One axial slice (192 of 465, counting up from the lowest) of a chest CT acquired at 120 kVp with the STANDARD kernel; the image is 360 mm wide and the slice is 1.25 mm thick.
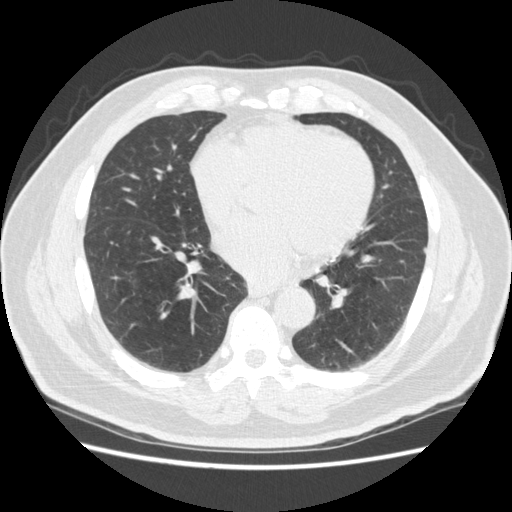
Pulmonary nodule at left=423, top=247, right=426, bottom=254 (box = that reader's outline on this slice), outlined by one of the four readers; longest diameter on this slice 5.1 mm. Ratings by that reader, for the whole nodule: texture 5/5 (solid); margin 5/5 (circumscribed); sphericity 3/5 (ovoid); calcification absent; internal structure soft tissue; subtlety 4/5; malignancy likelihood 2/5. Scale key (1–5): texture non-solid→solid, margin indistinct→circumscribed, sphericity linear→round, subtlety extremely subtle→obvious, malignancy likelihood highly unlikely→highly suspicious of cancer. Box edges are in pixels from the top-left corner of the image.